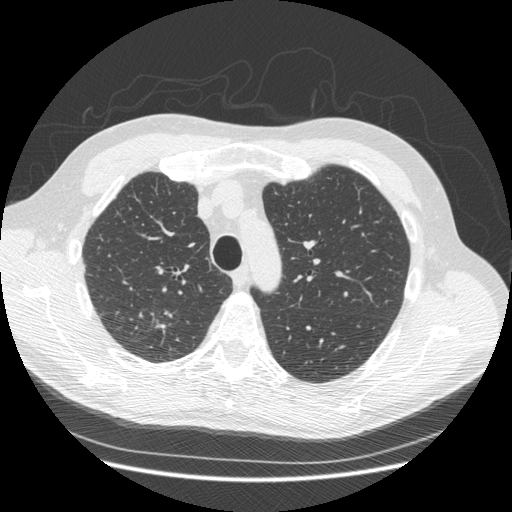
Axial chest CT slice 367 of 493 (counted from the lowest slice); tube voltage 120 kVp, convolution kernel STANDARD; slices 1.25 mm thick, image width 380 mm.
Pulmonary nodule outlined by three of the four readers, one of them on this slice; box left=157, top=324, right=165, bottom=328 (the one reader's outline on this slice); longest diameter on this slice 6.3 mm. Ratings, median across the readers with their spread, for the whole nodule: texture 4/5 at the median of three readers, spread 4/5 to 5/5 (solid); margin 3/5, all three readers agreeing; sphericity 2/5 at the median of three readers, spread 2/5 to 4/5; calcification absent, all three readers agreeing; internal structure soft tissue, all three readers agreeing; median subtlety 3/5 (readers ranged 2–5); malignancy likelihood 4/5 at the median of three readers, spread 2–4. Scale key (1–5): texture non-solid→solid, margin indistinct→circumscribed, sphericity linear→round, subtlety extremely subtle→obvious, malignancy likelihood highly unlikely→highly suspicious of cancer. Box edges are in pixels from the top-left corner of the image.